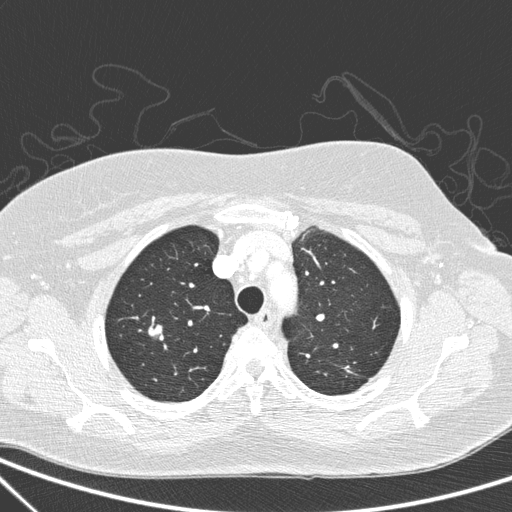
Axial slice 225 of 266 of a chest CT (slice 1 is the lowest), reconstructed with the D kernel at 120 kVp; 1.00 mm slice thickness and 342 mm image width.
Pulmonary nodule, outlined by all four readers. Box on this slice left=148, top=323, right=163, bottom=338, the union of the readers' outlines on this slice; longest diameter on this slice 10.0 mm on average over the four outlines (8.3–11.5 mm). The readers' prevailing ratings and who disagreed, for the whole nodule: texture 5/5 (solid), all four readers agreeing; margin 3/5 by two of four readers; the rest gave 2/5 (one), 5/5 (circumscribed) (one); sphericity 4/5 by two of four readers; the rest gave 3/5 (ovoid) (one), 5/5 (round) (one); calcification absent from all four readers; internal structure soft tissue, all four readers agreeing; subtlety 5/5 from all four readers; malignancy likelihood 5/5 by three of four readers; the rest gave 2/5 (one). Scale key (1–5): texture non-solid→solid, margin indistinct→circumscribed, sphericity linear→round, subtlety extremely subtle→obvious, malignancy likelihood highly unlikely→highly suspicious of cancer. Box edges are in pixels from the top-left corner of the image.